Axial chest CT slice 98 of 347 (counted from the lowest slice); tube voltage 120 kVp, convolution kernel B45f; slices 1.00 mm thick, image width 320 mm.
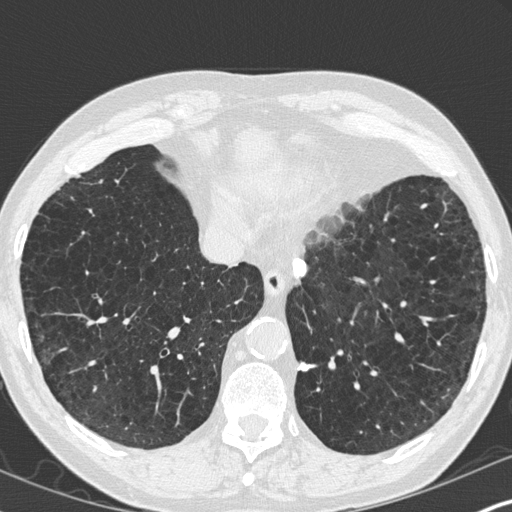
Pulmonary nodule at left=297, top=362, right=318, bottom=372 (box = the union of the readers' outlines on this slice), outlined by two of the four readers; the two outlines give a longest diameter on this slice between 8.7 and 13.5 mm. The readers' ratings, as ranges where they differ, for the whole nodule: texture 5/5 (solid), both readers agreeing; margin from 4/5 to 5/5 (circumscribed) across the two readers; sphericity from 3/5 (ovoid) to 4/5 across the two readers; calcification solid calcification, both readers agreeing; internal structure soft tissue, both readers agreeing; subtlety 5/5, both readers agreeing; malignancy likelihood 1/5 from both readers. Scale key (1–5): texture non-solid→solid, margin indistinct→circumscribed, sphericity linear→round, subtlety extremely subtle→obvious, malignancy likelihood highly unlikely→highly suspicious of cancer. Box edges are in pixels from the top-left corner of the image.